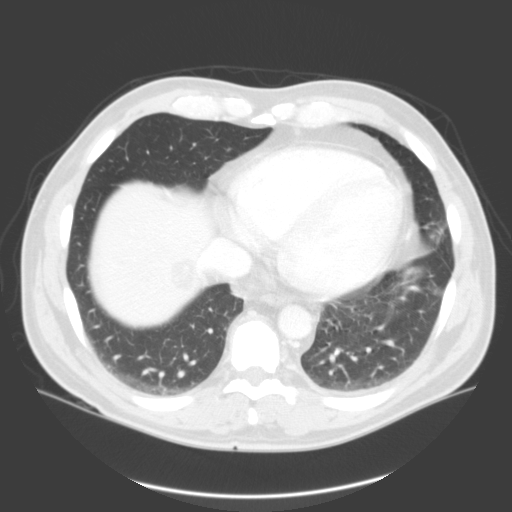
Axial chest CT slice 25 of 95 (counted from the lowest slice); tube voltage 120 kVp, convolution kernel B; slices 3.00 mm thick, image width 384 mm.
Pulmonary nodule, outlined by two of the four readers, one of them on this slice. Box on this slice left=438, top=229, right=443, bottom=234, the one reader's outline on this slice; longest diameter on this slice 4.8 mm. Ratings, median across the readers with their spread, for the whole nodule: median texture 1.5/5 (readers ranged 1/5 (non-solid) to 2/5); margin 2/5 at the median of two readers, spread 1/5 (indistinct) to 3/5; sphericity 3/5 (ovoid), both readers agreeing; calcification absent, both readers agreeing; internal structure soft tissue, both readers agreeing; subtlety 4/5 at the median of two readers, spread 3–5; malignancy likelihood 1.5/5 at the median of two readers, spread 1–2. Scale key (1–5): texture non-solid→solid, margin indistinct→circumscribed, sphericity linear→round, subtlety extremely subtle→obvious, malignancy likelihood highly unlikely→highly suspicious of cancer. Box edges are in pixels from the top-left corner of the image.